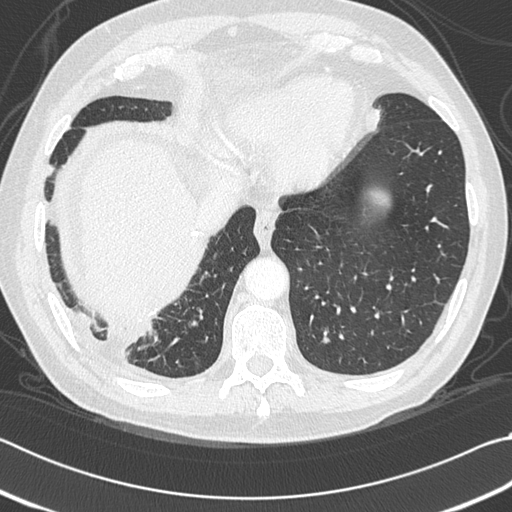
Axial slice 98 of 312 of a chest CT (slice 1 is the lowest), reconstructed with the B45f kernel at 120 kVp; 1.00 mm slice thickness and 340 mm image width.
Pulmonary nodule, outlined by three of the four readers. Box on this slice left=322, top=337, right=330, bottom=343, the union of the readers' outlines on this slice; longest diameter on this slice 5.1 mm on average over the three outlines (4.8–5.4 mm). Ratings, by the readers' most common answer with dissent counted, for the whole nodule: texture 5/5 (solid) from all three readers; margin 4/5 by two of three readers; the rest gave 5/5 (circumscribed) (one); sphericity 5/5 (round) by two of three readers; the rest gave 3/5 (ovoid) (one); calcification absent from all three readers; internal structure soft tissue, all three readers agreeing; subtlety 2/5 by two of three readers; the rest gave 4/5 (one); most readers (two of three) put malignancy likelihood at 3/5, others 2/5 (one). Scale key (1–5): texture non-solid→solid, margin indistinct→circumscribed, sphericity linear→round, subtlety extremely subtle→obvious, malignancy likelihood highly unlikely→highly suspicious of cancer. Box edges are in pixels from the top-left corner of the image.